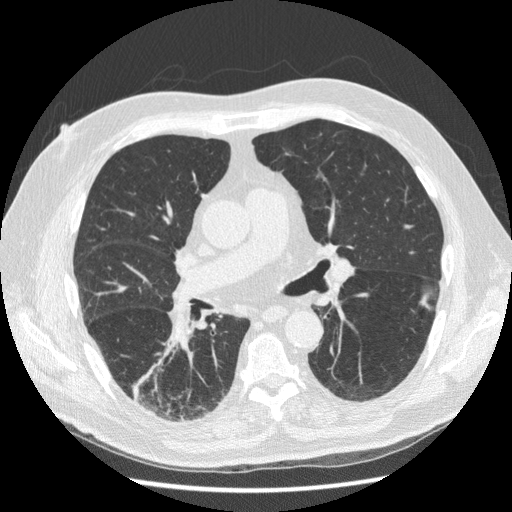
Axial chest CT slice 106 of 216 (counted from the lowest slice); 1.25 mm thick, image width 360 mm. No nodule 3 mm or larger was outlined here by any reader.
Acquired at 120 kVp and reconstructed with the STANDARD kernel.